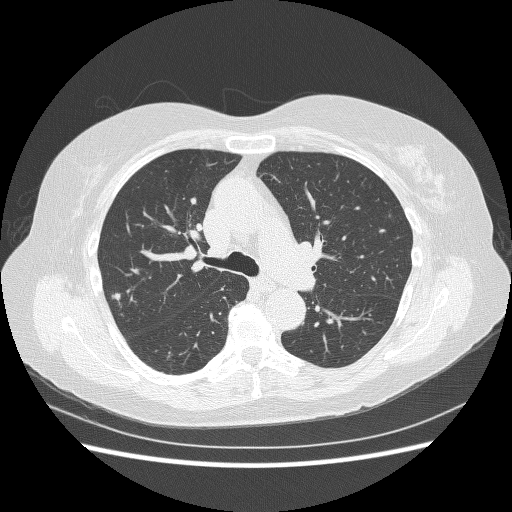
Slice 162/240 of a chest CT, counting up from the lowest; image width 360 mm, slice thickness 1.25 mm. Pulmonary nodule at left=114, top=293, right=121, bottom=300 (box = that reader's outline on this slice), outlined by one of the four readers; longest diameter on this slice 5.7 mm. Ratings by that reader, for the whole nodule: texture 5/5 (solid); margin 5/5 (circumscribed); sphericity 4/5; calcification absent; internal structure soft tissue; subtlety 4/5; malignancy likelihood 2/5. Scale key (1–5): texture non-solid→solid, margin indistinct→circumscribed, sphericity linear→round, subtlety extremely subtle→obvious, malignancy likelihood highly unlikely→highly suspicious of cancer. Box edges are in pixels from the top-left corner of the image.
Acquired at 120 kVp and reconstructed with the BONE kernel.